Chest CT, axial plane, 130 kVp, kernel B31s. Slice 74/115 from the bottom of the scan; thickness 3.00 mm; image width 298 mm.
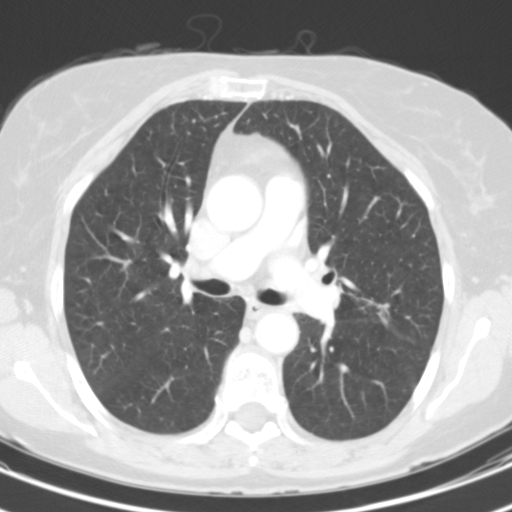
Pulmonary nodule at left=376, top=303, right=392, bottom=329 (box = the union of the readers' outlines on this slice), outlined by all four readers, three of them on this slice; longest diameter on this slice 13.3 mm on average over the three outlines (10.4–15.9 mm). The readers' prevailing ratings and who disagreed, for the whole nodule: texture 5/5 (solid) by two of four readers; the rest gave 3/5 (part-solid) (one), 4/5 (one); margin split among the readers: 2/5 (two), 3/5 (two); most readers (three of four) put sphericity at 2/5, others 3/5 (ovoid) (one); calcification absent, all four readers agreeing; internal structure soft tissue from all four readers; subtlety 5/5 by three of four readers; the rest gave 4/5 (one); malignancy likelihood 3/5 by two of four readers; the rest gave 4/5 (one), 5/5 (one). Scale key (1–5): texture non-solid→solid, margin indistinct→circumscribed, sphericity linear→round, subtlety extremely subtle→obvious, malignancy likelihood highly unlikely→highly suspicious of cancer. Box edges are in pixels from the top-left corner of the image.